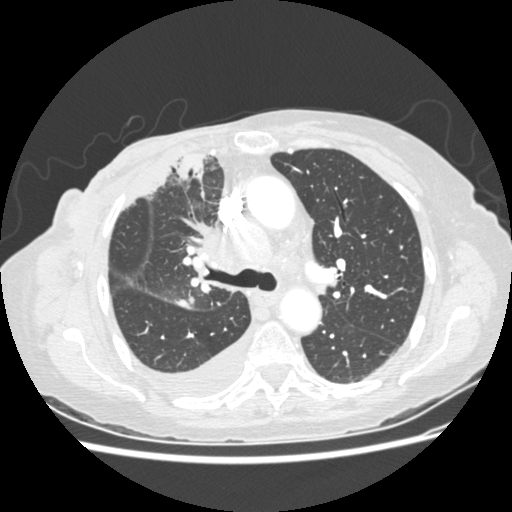
Slice 175/238 of a chest CT, counting up from the lowest; image width 340 mm, slice thickness 1.25 mm. Pulmonary nodule, outlined by two of the four readers. Box on this slice left=177, top=299, right=192, bottom=308, the union of the readers' outlines on this slice; median longest diameter on this slice 9.2 mm (readers' outlines 7.7–10.7 mm). Median ratings and the readers' spread, for the whole nodule: texture 5/5 (solid) from both readers; median margin 4.5/5 (readers ranged 4/5 to 5/5 (circumscribed)); sphericity 4/5 from both readers; calcification absent from both readers; internal structure soft tissue, both readers agreeing; subtlety 5/5, both readers agreeing; malignancy likelihood 4/5 at the median of two readers, spread 3–5. Scale key (1–5): texture non-solid→solid, margin indistinct→circumscribed, sphericity linear→round, subtlety extremely subtle→obvious, malignancy likelihood highly unlikely→highly suspicious of cancer. Box edges are in pixels from the top-left corner of the image.
Acquired at 120 kVp and reconstructed with the STANDARD kernel.